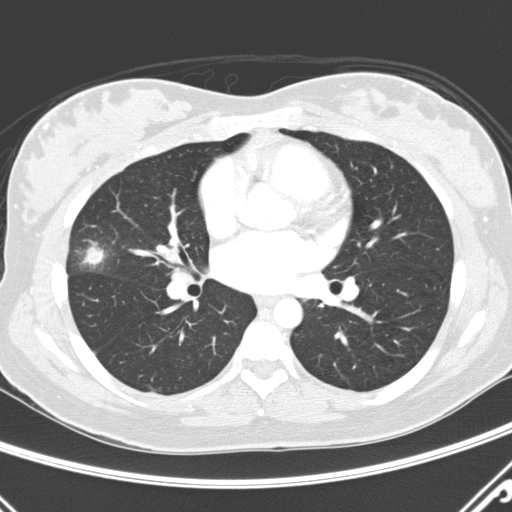
Axial slice 148 of 290 of a chest CT (slice 1 is the lowest), reconstructed with the D kernel at 120 kVp; 2.00 mm slice thickness and 332 mm image width.
Pulmonary nodule at left=78, top=243, right=106, bottom=266 (box = the union of the readers' outlines on this slice), outlined by all four readers; longest diameter on this slice 16.0 mm on average over the four outlines (13.5–19.5 mm). Ratings, by the readers' most common answer with dissent counted, for the whole nodule: texture split among the readers: 3/5 (part-solid) (two), 5/5 (solid) (two); margin 1/5 (indistinct) by two of four readers; the rest gave 2/5 (one), 3/5 (one); sphericity 3/5 (ovoid) by two of four readers; the rest gave 2/5 (one), 4/5 (one); calcification absent, all four readers agreeing; internal structure soft tissue from all four readers; subtlety 5/5 from all four readers; malignancy likelihood split among the readers: 3/5 (two), 5/5 (two). Scale key (1–5): texture non-solid→solid, margin indistinct→circumscribed, sphericity linear→round, subtlety extremely subtle→obvious, malignancy likelihood highly unlikely→highly suspicious of cancer. Box edges are in pixels from the top-left corner of the image.